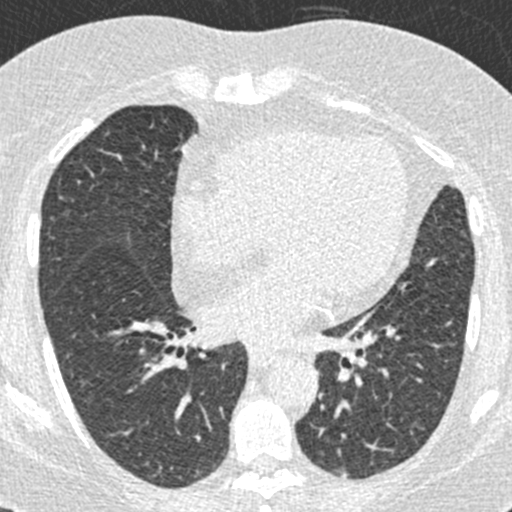
Chest CT, axial plane, 120 kVp, kernel B30f. Slice 231/423 from the bottom of the scan; thickness 0.75 mm; image width 266 mm.
Pulmonary nodule outlined by one of the four readers; box left=335, top=466, right=351, bottom=477 (that reader's outline on this slice); longest diameter on this slice 8.9 mm. Ratings by that reader, for the whole nodule: texture 3/5 (part-solid); margin 3/5; sphericity 3/5 (ovoid); calcification absent; internal structure soft tissue; subtlety 5/5; malignancy likelihood 3/5. Scale key (1–5): texture non-solid→solid, margin indistinct→circumscribed, sphericity linear→round, subtlety extremely subtle→obvious, malignancy likelihood highly unlikely→highly suspicious of cancer. Box edges are in pixels from the top-left corner of the image.